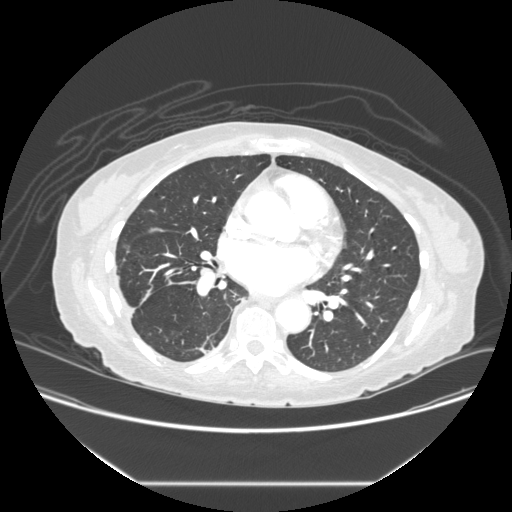
Slice 121/238 of a chest CT, counting up from the lowest; image width 400 mm, slice thickness 1.25 mm. No nodule 3 mm or larger was outlined here by any reader.
Acquired at 120 kVp and reconstructed with the STANDARD kernel.